One axial slice (190 of 297, counting up from the lowest) of a chest CT acquired at 120 kVp with the STANDARD kernel; the image is 486 mm wide and the slice is 1.25 mm thick.
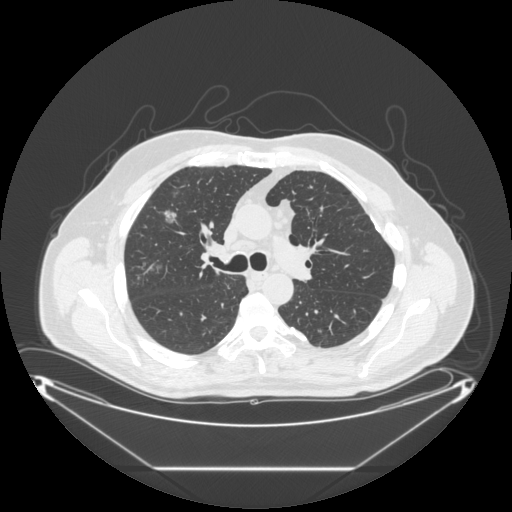
Pulmonary nodule outlined by three of the four readers; box left=157, top=208, right=181, bottom=227 (the union of the readers' outlines on this slice); longest diameter on this slice 13.5–27.4 mm across the three outlines. Ratings across the readers, for the whole nodule: texture from 1/5 (non-solid) to 5/5 (solid) across the three readers; margin from 2/5 to 4/5 across the three readers; sphericity from 3/5 (ovoid) to 5/5 (round) across the three readers; calcification absent, all three readers agreeing; internal structure soft tissue, all three readers agreeing; subtlety from 1/5 to 5/5 across the three readers; malignancy likelihood 2–5/5 (the readers disagree). Scale key (1–5): texture non-solid→solid, margin indistinct→circumscribed, sphericity linear→round, subtlety extremely subtle→obvious, malignancy likelihood highly unlikely→highly suspicious of cancer. Box edges are in pixels from the top-left corner of the image.